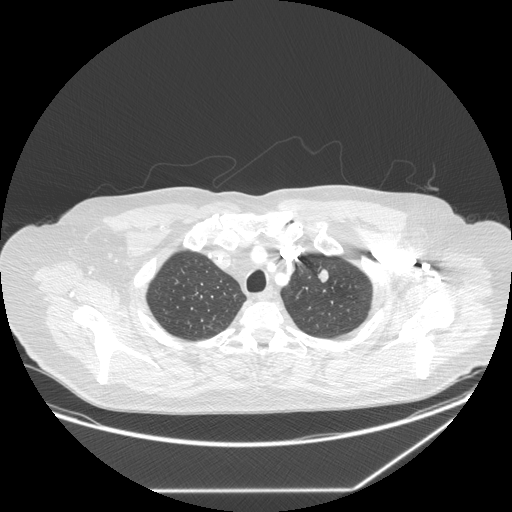
Axial slice 219 of 258 of a chest CT (slice 1 is the lowest), reconstructed with the STANDARD kernel at 120 kVp; 1.25 mm slice thickness and 440 mm image width.
Pulmonary nodule, outlined by all four readers. Box on this slice left=317, top=267, right=329, bottom=283, the union of the readers' outlines on this slice; longest diameter on this slice 12.0 mm on average over the four outlines (10.6–13.3 mm). The readers' prevailing ratings and who disagreed, for the whole nodule: texture 5/5 (solid) from all four readers; margin split among the readers: 4/5 (two), 5/5 (circumscribed) (two); sphericity 3/5 (ovoid) by two of four readers; the rest gave 4/5 (one), 5/5 (round) (one); calcification absent from all four readers; internal structure soft tissue from all four readers; subtlety 5/5 by three of four readers; the rest gave 4/5 (one); malignancy likelihood split among the readers: 3/5 (two), 4/5 (two). Scale key (1–5): texture non-solid→solid, margin indistinct→circumscribed, sphericity linear→round, subtlety extremely subtle→obvious, malignancy likelihood highly unlikely→highly suspicious of cancer. Box edges are in pixels from the top-left corner of the image.